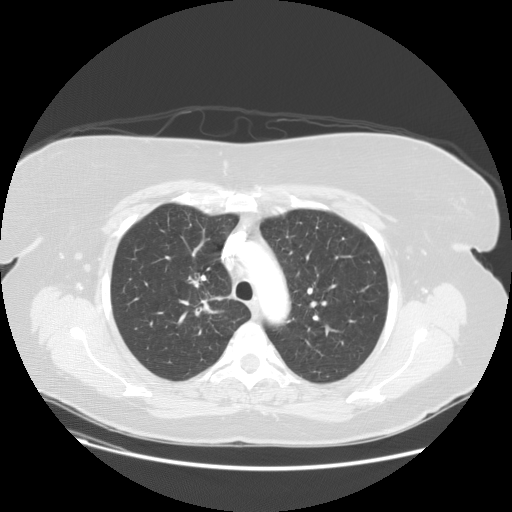
One axial slice (100 of 133, counting up from the lowest) of a chest CT acquired at 120 kVp with the STANDARD kernel; the image is 400 mm wide and the slice is 2.50 mm thick.
Pulmonary nodule at left=194, top=299, right=219, bottom=316 (box = the one reader's outline on this slice), outlined by all four readers, one of them on this slice; longest diameter on this slice 19.6 mm. The readers' ratings, as ranges where they differ, for the whole nodule: texture from 3/5 (part-solid) to 5/5 (solid) across the four readers; margin from 1/5 (indistinct) to 3/5 across the four readers; sphericity from 2/5 to 4/5 across the four readers; calcification absent from all four readers; internal structure soft tissue, all four readers agreeing; subtlety 5/5, all four readers agreeing; malignancy likelihood from 3/5 to 5/5 across the four readers. Scale key (1–5): texture non-solid→solid, margin indistinct→circumscribed, sphericity linear→round, subtlety extremely subtle→obvious, malignancy likelihood highly unlikely→highly suspicious of cancer. Box edges are in pixels from the top-left corner of the image.